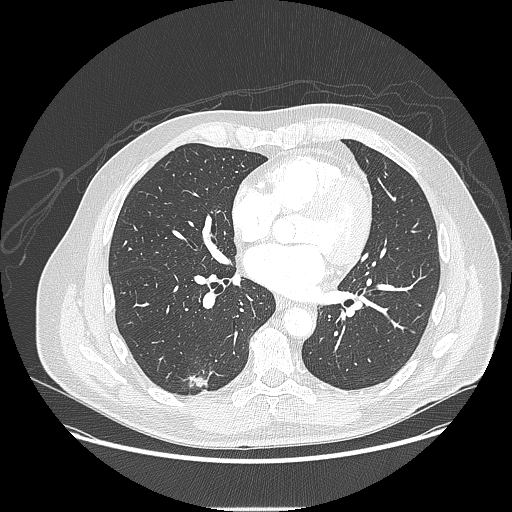
This is axial slice 86 of 214 (slice 1 is the lowest) of a chest CT; the image is 420 mm wide and the slice is 1.25 mm thick. Pulmonary nodule, outlined by all four readers, three of them on this slice. Box on this slice left=188, top=375, right=209, bottom=388, the union of the readers' outlines on this slice; median longest diameter on this slice 10.7 mm (readers' outlines 9.9–18.3 mm). Median ratings and the readers' spread, for the whole nodule: median texture 5/5 (solid) (readers ranged 4/5 to 5/5 (solid)); median margin 4/5 (readers ranged 1/5 (indistinct) to 4/5); median sphericity 2.5/5 (readers ranged 2/5 to 3/5 (ovoid)); calcification absent, all four readers agreeing; internal structure soft tissue from all four readers; median subtlety 4.5/5 (readers ranged 4–5); malignancy likelihood 4/5 at the median of four readers, spread 3–4. Scale key (1–5): texture non-solid→solid, margin indistinct→circumscribed, sphericity linear→round, subtlety extremely subtle→obvious, malignancy likelihood highly unlikely→highly suspicious of cancer. Box edges are in pixels from the top-left corner of the image.
Acquired at 120 kVp and reconstructed with the LUNG kernel.